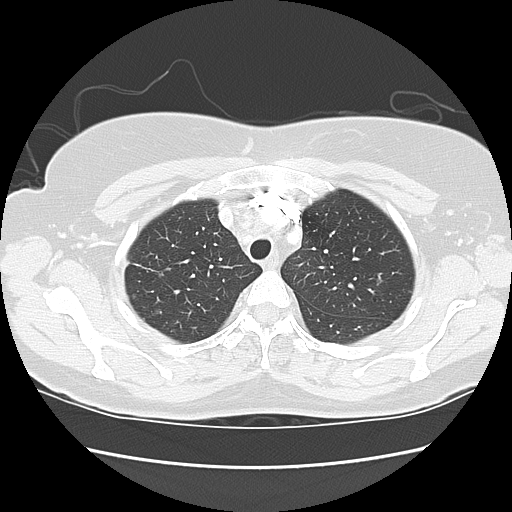
Axial slice 107 of 130 of a chest CT (slice 1 is the lowest), reconstructed with the LUNG kernel at 120 kVp; 2.50 mm slice thickness and 340 mm image width.
Pulmonary nodule, outlined by one of the four readers. Box on this slice left=378, top=280, right=382, bottom=283, that reader's outline on this slice; longest diameter on this slice 3.3 mm. That reader's ratings, for the whole nodule: texture 3/5 (part-solid); margin 1/5 (indistinct); sphericity 4/5; calcification absent; internal structure soft tissue; subtlety 2/5; malignancy likelihood 3/5. Scale key (1–5): texture non-solid→solid, margin indistinct→circumscribed, sphericity linear→round, subtlety extremely subtle→obvious, malignancy likelihood highly unlikely→highly suspicious of cancer. Box edges are in pixels from the top-left corner of the image.